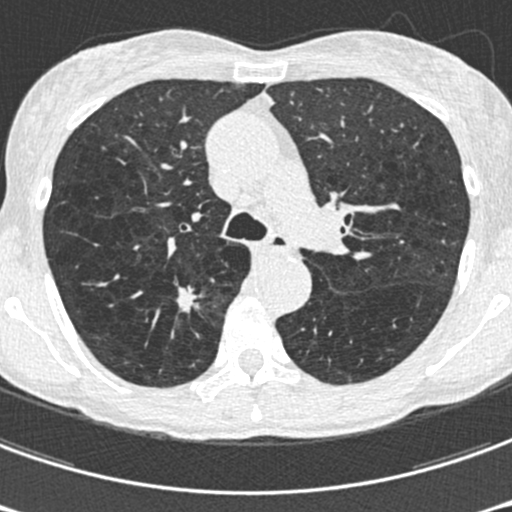
Axial slice 411 of 633 of a chest CT (slice 1 is the lowest), reconstructed with the B30f kernel at 120 kVp; 0.60 mm slice thickness and 277 mm image width.
Pulmonary nodule outlined by all four readers; box left=176, top=286, right=199, bottom=313 (the union of the readers' outlines on this slice); longest diameter on this slice 15.0 mm on average over the four outlines (14.1–15.7 mm). The readers' prevailing ratings and who disagreed, for the whole nodule: texture 5/5 (solid) from all four readers; margin 2/5 by two of four readers; the rest gave 1/5 (indistinct) (one), 3/5 (one); sphericity 3/5 (ovoid) by two of four readers; the rest gave 2/5 (one), 4/5 (one); calcification absent, all four readers agreeing; internal structure soft tissue, all four readers agreeing; most readers (three of four) put subtlety at 5/5, others 4/5 (one); malignancy likelihood 5/5 by three of four readers; the rest gave 4/5 (one). Scale key (1–5): texture non-solid→solid, margin indistinct→circumscribed, sphericity linear→round, subtlety extremely subtle→obvious, malignancy likelihood highly unlikely→highly suspicious of cancer. Box edges are in pixels from the top-left corner of the image.